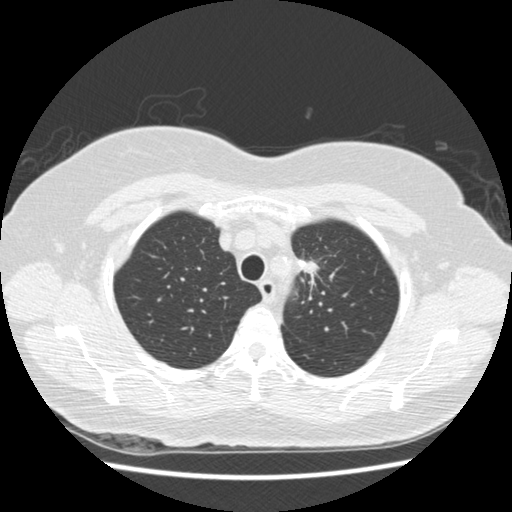
Axial chest CT slice 356 of 445 (counted from the lowest slice); tube voltage 120 kVp, convolution kernel STANDARD; slices 1.25 mm thick, image width 330 mm.
Pulmonary nodule, outlined by one of the four readers. Box on this slice left=300, top=260, right=319, bottom=285, that reader's outline on this slice; longest diameter on this slice 18.2 mm. Ratings by that reader, for the whole nodule: texture 5/5 (solid); margin 2/5; sphericity 2/5; calcification absent; internal structure soft tissue; subtlety 5/5; malignancy likelihood 4/5. Scale key (1–5): texture non-solid→solid, margin indistinct→circumscribed, sphericity linear→round, subtlety extremely subtle→obvious, malignancy likelihood highly unlikely→highly suspicious of cancer. Box edges are in pixels from the top-left corner of the image.